One axial slice (159 of 263, counting up from the lowest) of a chest CT acquired at 120 kVp with the B kernel; the image is 340 mm wide and the slice is 2.00 mm thick.
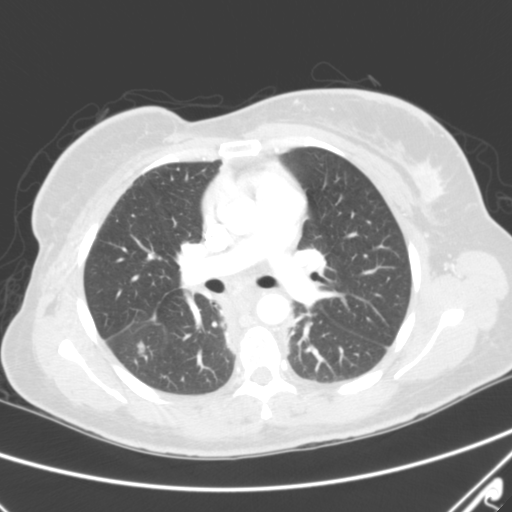
Pulmonary nodule outlined two times (the source holds three more outlines, not used); box left=137, top=341, right=146, bottom=355 (the union of the readers' outlines on this slice); longest diameter on this slice 8.9 mm on average over the two outlines (8.9–9.0 mm). The readers' prevailing ratings and who disagreed, for the whole nodule: texture split among the readers: 1/5 (non-solid) (one), 3/5 (part-solid) (one); margin split among the readers: 2/5 (one), 3/5 (one); sphericity split among the readers: 3/5 (ovoid) (one), 4/5 (one); calcification absent, both readers agreeing; internal structure soft tissue from both readers; subtlety 3/5 from both readers; malignancy likelihood split among the readers: 2/5 (one), 4/5 (one). Scale key (1–5): texture non-solid→solid, margin indistinct→circumscribed, sphericity linear→round, subtlety extremely subtle→obvious, malignancy likelihood highly unlikely→highly suspicious of cancer. Box edges are in pixels from the top-left corner of the image.